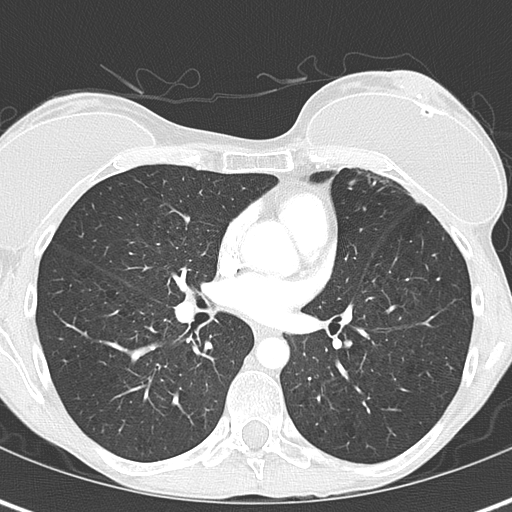
Chest CT, axial plane, 120 kVp, kernel B70f. Slice 199/345 from the bottom of the scan; thickness 2.00 mm; image width 277 mm.
Pulmonary nodule outlined by all four readers; box left=344, top=339, right=353, bottom=349 (the union of the readers' outlines on this slice); median longest diameter on this slice 5.4 mm (readers' outlines 4.6–5.8 mm). Ratings, median across the readers with their spread, for the whole nodule: texture 5/5 (solid), all four readers agreeing; margin 5/5 (circumscribed) from all four readers; median sphericity 4.5/5 (readers ranged 4/5 to 5/5 (round)); calcification split among the readers: laminated calcification (two), solid calcification (two); internal structure soft tissue, all four readers agreeing; median subtlety 4/5 (readers ranged 2–5); malignancy likelihood 1/5 from all four readers. Scale key (1–5): texture non-solid→solid, margin indistinct→circumscribed, sphericity linear→round, subtlety extremely subtle→obvious, malignancy likelihood highly unlikely→highly suspicious of cancer. Box edges are in pixels from the top-left corner of the image.